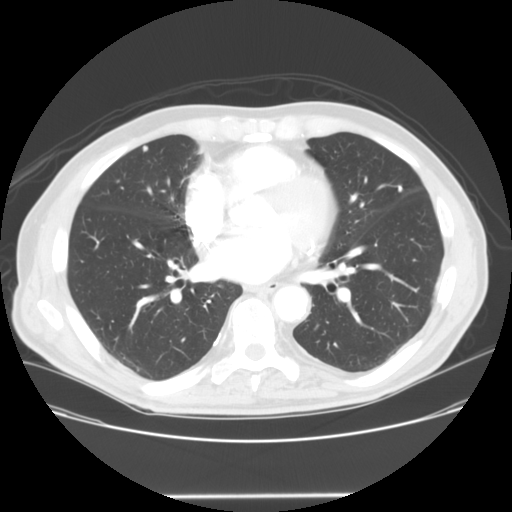
One axial slice (59 of 128, counting up from the lowest) of a chest CT acquired at 120 kVp with the STANDARD kernel; the image is 380 mm wide and the slice is 2.50 mm thick.
Two pulmonary nodules are outlined on this slice; from the image's left to its right: (1) Pulmonary nodule at left=142, top=145, right=148, bottom=152 (box = the union of the readers' outlines on this slice), outlined by two of the four readers; longest diameter on this slice 4.8–5.8 mm across the two outlines. Ratings across the readers, for the whole nodule: texture 5/5 (solid) from both readers; margin 5/5 (circumscribed) from both readers; sphericity from 4/5 to 5/5 (round) across the two readers; calcification absent, both readers agreeing; internal structure soft tissue, both readers agreeing; subtlety rated between 3 and 4 out of 5 by the two readers; malignancy likelihood 2/5 from both readers. (2) Pulmonary nodule at left=398, top=185, right=403, bottom=193 (box = the union of the readers' outlines on this slice), outlined by all four readers; median longest diameter on this slice 5.5 mm (readers' outlines 2.3–6.1 mm). Median ratings and the readers' spread, for the whole nodule: texture 5/5 (solid) from all four readers; margin 5/5 (circumscribed) from all four readers; median sphericity 5/5 (round) (readers ranged 4/5 to 5/5 (round)); calcification: solid calcification (three), absent (one); internal structure soft tissue from all four readers; median subtlety 4/5 (readers ranged 3–5); malignancy likelihood 1/5 at the median of four readers, spread 1–2. Scale key (1–5): texture non-solid→solid, margin indistinct→circumscribed, sphericity linear→round, subtlety extremely subtle→obvious, malignancy likelihood highly unlikely→highly suspicious of cancer. Box edges are in pixels from the top-left corner of the image.